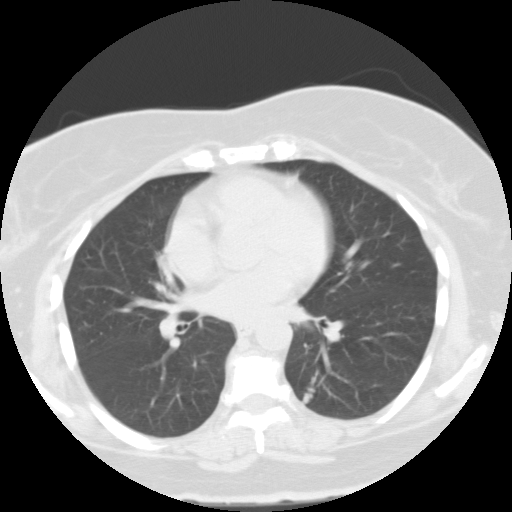
One axial slice (54 of 105, counting up from the lowest) of a chest CT acquired at 135 kVp with the FC01 kernel; the image is 336 mm wide and the slice is 3.00 mm thick.
Pulmonary nodule outlined by all four readers; box left=302, top=371, right=318, bottom=405 (the union of the readers' outlines on this slice); the four outlines give a longest diameter on this slice between 18.8 and 23.0 mm. Ratings across the readers, for the whole nodule: texture from 2/5 to 5/5 (solid) across the four readers; margin from 2/5 to 5/5 (circumscribed) across the four readers; sphericity from 2/5 to 5/5 (round) across the four readers; calcification absent, all four readers agreeing; internal structure soft tissue, all four readers agreeing; subtlety 2–5/5 (the readers disagree); malignancy likelihood from 1/5 to 3/5 across the four readers. Scale key (1–5): texture non-solid→solid, margin indistinct→circumscribed, sphericity linear→round, subtlety extremely subtle→obvious, malignancy likelihood highly unlikely→highly suspicious of cancer. Box edges are in pixels from the top-left corner of the image.